Chest CT, axial plane, 120 kVp, kernel BONE. Slice 75/241 from the bottom of the scan; thickness 1.25 mm; image width 312 mm.
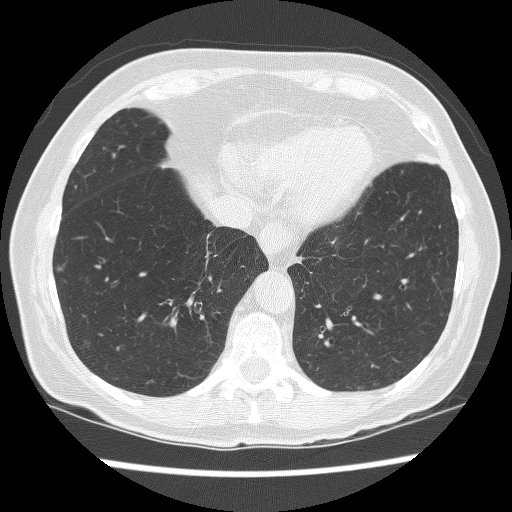
Pulmonary nodule outlined by one of the four readers; box left=56, top=265, right=63, bottom=272 (that reader's outline on this slice); longest diameter on this slice 5.2 mm. That reader's ratings, for the whole nodule: texture 1/5 (non-solid); margin 1/5 (indistinct); sphericity 4/5; calcification absent; internal structure soft tissue; subtlety 3/5; malignancy likelihood 4/5. Scale key (1–5): texture non-solid→solid, margin indistinct→circumscribed, sphericity linear→round, subtlety extremely subtle→obvious, malignancy likelihood highly unlikely→highly suspicious of cancer. Box edges are in pixels from the top-left corner of the image.